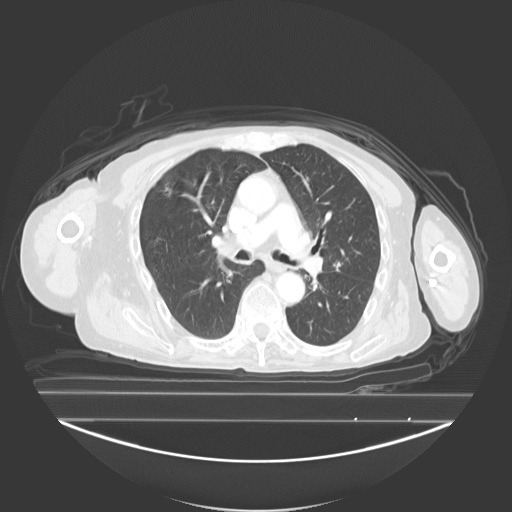
Axial chest CT slice 154 of 278 (counted from the lowest slice); 3.00 mm thick, image width 500 mm. Pulmonary nodule, outlined by three of the four readers. Box on this slice left=333, top=262, right=341, bottom=270, the union of the readers' outlines on this slice; longest diameter on this slice 7.2 mm on average over the three outlines (4.9–8.7 mm). Ratings, by the readers' most common answer with dissent counted, for the whole nodule: most readers (two of three) put texture at 5/5 (solid), others 4/5 (one); margin 4/5, all three readers agreeing; sphericity 5/5 (round) by two of three readers; the rest gave 4/5 (one); calcification absent from all three readers; internal structure soft tissue, all three readers agreeing; subtlety split among the readers: 3/5 (one), 4/5 (one), 5/5 (one); malignancy likelihood split among the readers: 2/5 (one), 3/5 (one), 4/5 (one). Scale key (1–5): texture non-solid→solid, margin indistinct→circumscribed, sphericity linear→round, subtlety extremely subtle→obvious, malignancy likelihood highly unlikely→highly suspicious of cancer. Box edges are in pixels from the top-left corner of the image.
Tube voltage 130 kVp; convolution kernel B40s.